One axial slice (355 of 493, counting up from the lowest) of a chest CT acquired at 120 kVp with the B30f kernel; the image is 390 mm wide and the slice is 0.75 mm thick.
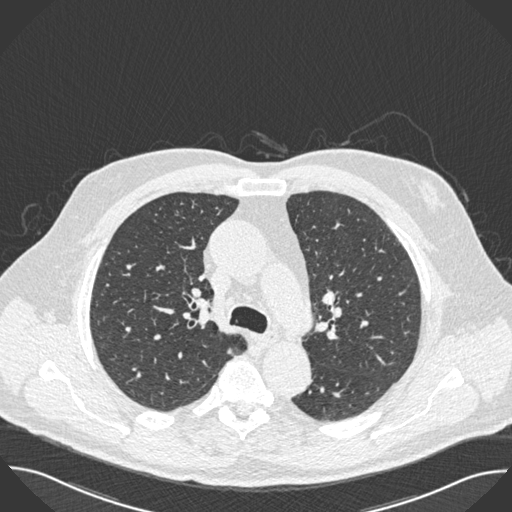
Pulmonary nodule, outlined by two of the four readers. Box on this slice left=227, top=348, right=232, bottom=354, the union of the readers' outlines on this slice; the two outlines give a longest diameter on this slice between 4.6 and 5.5 mm. Ratings across the readers, for the whole nodule: texture 5/5 (solid), both readers agreeing; margin 4/5 from both readers; sphericity 3/5 (ovoid), both readers agreeing; calcification absent from both readers; internal structure soft tissue from both readers; subtlety 4/5, both readers agreeing; malignancy likelihood from 2/5 to 3/5 across the two readers. Scale key (1–5): texture non-solid→solid, margin indistinct→circumscribed, sphericity linear→round, subtlety extremely subtle→obvious, malignancy likelihood highly unlikely→highly suspicious of cancer. Box edges are in pixels from the top-left corner of the image.